Axial slice 97 of 114 of a chest CT (slice 1 is the lowest), reconstructed with the FC01 kernel at 135 kVp; 3.00 mm slice thickness and 364 mm image width.
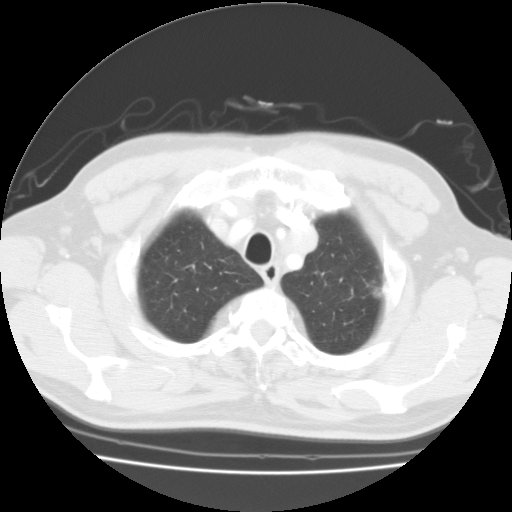
Pulmonary nodule, outlined by all four readers, three of them on this slice. Box on this slice left=371, top=284, right=385, bottom=298, the union of the readers' outlines on this slice; longest diameter on this slice 10.2 mm on average over the three outlines (7.3–12.6 mm). The readers' prevailing ratings and who disagreed, for the whole nodule: texture 5/5 (solid) by three of four readers; the rest gave 4/5 (one); most readers (three of four) put margin at 5/5 (circumscribed), others 3/5 (one); most readers (three of four) put sphericity at 4/5, others 5/5 (round) (one); calcification absent from all four readers; internal structure soft tissue from all four readers; subtlety 5/5 from all four readers; malignancy likelihood split among the readers: 4/5 (two), 5/5 (two). Scale key (1–5): texture non-solid→solid, margin indistinct→circumscribed, sphericity linear→round, subtlety extremely subtle→obvious, malignancy likelihood highly unlikely→highly suspicious of cancer. Box edges are in pixels from the top-left corner of the image.